Chest CT, axial plane, 120 kVp, kernel STANDARD. Slice 93/133 from the bottom of the scan; thickness 2.50 mm; image width 400 mm.
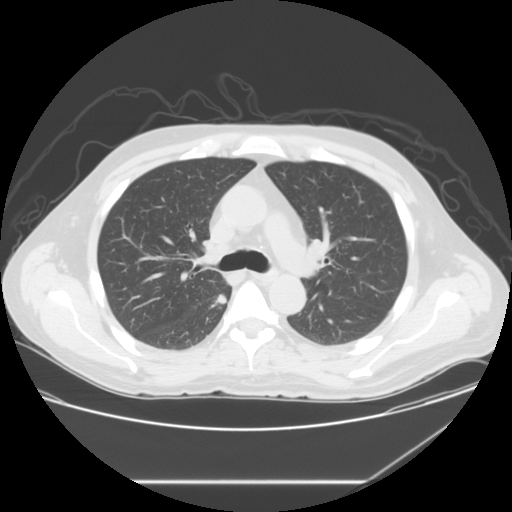
Pulmonary nodule at left=210, top=293, right=226, bottom=310 (box = the union of the readers' outlines on this slice), outlined by two of the four readers; median longest diameter on this slice 10.9 mm (readers' outlines 7.4–14.4 mm). Ratings, median across the readers with their spread, for the whole nodule: texture 5/5 (solid) from both readers; median margin 3.5/5 (readers ranged 3/5 to 4/5); median sphericity 3.5/5 (readers ranged 3/5 (ovoid) to 4/5); calcification absent, both readers agreeing; internal structure soft tissue, both readers agreeing; median subtlety 4.5/5 (readers ranged 4–5); median malignancy likelihood 4.5/5 (readers ranged 4–5). Scale key (1–5): texture non-solid→solid, margin indistinct→circumscribed, sphericity linear→round, subtlety extremely subtle→obvious, malignancy likelihood highly unlikely→highly suspicious of cancer. Box edges are in pixels from the top-left corner of the image.